Axial slice 119 of 186 of a chest CT (slice 1 is the lowest), reconstructed with the B30f kernel at 120 kVp; 2.00 mm slice thickness and 300 mm image width.
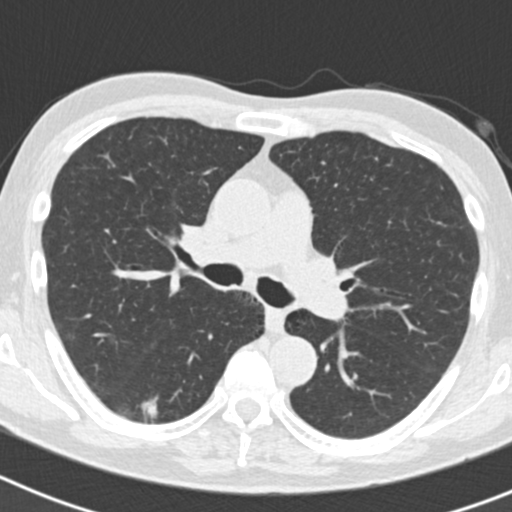
Pulmonary nodule at left=139, top=395, right=157, bottom=420 (box = the union of the readers' outlines on this slice), outlined by three of the four readers; median longest diameter on this slice 14.0 mm (readers' outlines 14.0–14.3 mm). Median ratings and the readers' spread, for the whole nodule: texture 4/5 at the median of three readers, spread 4/5 to 5/5 (solid); margin 3/5 at the median of three readers, spread 3/5 to 4/5; sphericity 3/5 (ovoid) at the median of three readers, spread 2/5 to 4/5; calcification absent, all three readers agreeing; internal structure soft tissue from all three readers; subtlety 5/5 at the median of three readers, spread 4–5; median malignancy likelihood 5/5 (readers ranged 3–5). Scale key (1–5): texture non-solid→solid, margin indistinct→circumscribed, sphericity linear→round, subtlety extremely subtle→obvious, malignancy likelihood highly unlikely→highly suspicious of cancer. Box edges are in pixels from the top-left corner of the image.